Chest CT, axial plane, 120 kVp, kernel B30f. Slice 101/181 from the bottom of the scan; thickness 2.00 mm; image width 340 mm.
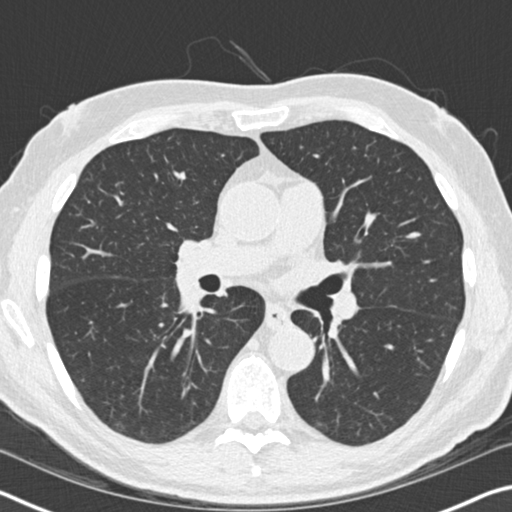
The readers outlined no nodule of 3 mm or more on this slice.